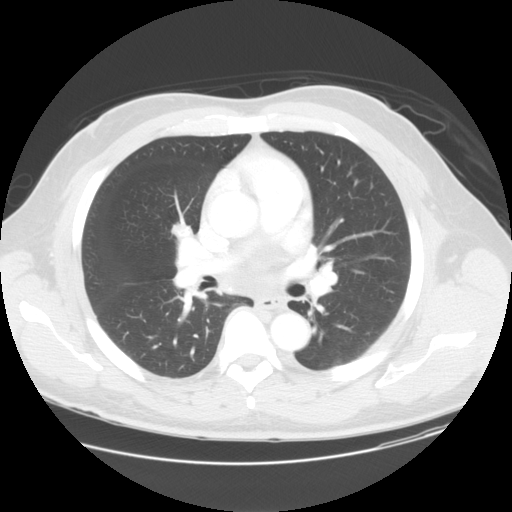
This is axial slice 86 of 144 (slice 1 is the lowest) of a chest CT; the image is 400 mm wide and the slice is 2.50 mm thick. Pulmonary nodule at left=172, top=222, right=193, bottom=239 (box = the union of the readers' outlines on this slice), outlined by three of the four readers; median longest diameter on this slice 17.3 mm (readers' outlines 15.8–17.5 mm). Ratings, median across the readers with their spread, for the whole nodule: texture 5/5 (solid), all three readers agreeing; margin 4/5 at the median of three readers, spread 4/5 to 5/5 (circumscribed); sphericity 3/5 (ovoid) at the median of three readers, spread 3/5 (ovoid) to 4/5; calcification: absent (two), non-central calcification (one); internal structure soft tissue from all three readers; median subtlety 4/5 (readers ranged 4–5); median malignancy likelihood 4/5 (readers ranged 3–4). Scale key (1–5): texture non-solid→solid, margin indistinct→circumscribed, sphericity linear→round, subtlety extremely subtle→obvious, malignancy likelihood highly unlikely→highly suspicious of cancer. Box edges are in pixels from the top-left corner of the image.
Tube voltage 120 kVp; convolution kernel STANDARD.